Axial slice 70 of 192 of a chest CT (slice 1 is the lowest), reconstructed with the B30f kernel at 120 kVp; 2.00 mm slice thickness and 340 mm image width.
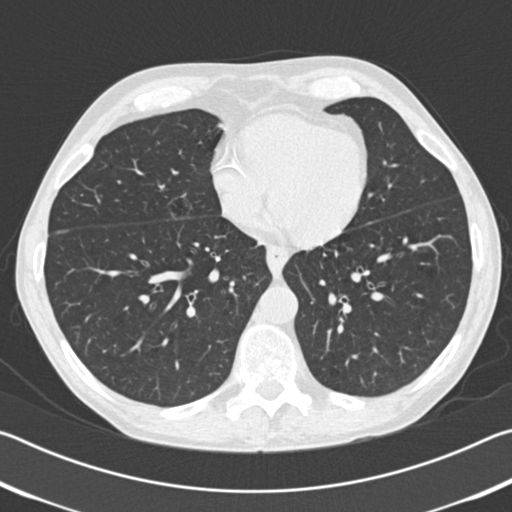
Pulmonary nodule outlined by one of the four readers; box left=169, top=196, right=191, bottom=218 (that reader's outline on this slice); longest diameter on this slice 17.4 mm. That reader's ratings, for the whole nodule: texture 1/5 (non-solid); margin 2/5; sphericity 4/5; calcification absent; internal structure soft tissue; subtlety 2/5; malignancy likelihood 2/5. Scale key (1–5): texture non-solid→solid, margin indistinct→circumscribed, sphericity linear→round, subtlety extremely subtle→obvious, malignancy likelihood highly unlikely→highly suspicious of cancer. Box edges are in pixels from the top-left corner of the image.